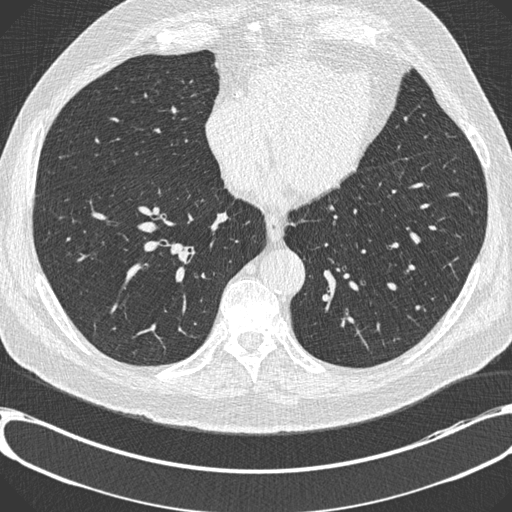
One axial slice (299 of 730, counting up from the lowest) of a chest CT acquired at 120 kVp with the B30f kernel; the image is 374 mm wide and the slice is 0.60 mm thick.
Pulmonary nodule outlined by one of the four readers; box left=415, top=306, right=420, bottom=310 (that reader's outline on this slice); longest diameter on this slice 4.3 mm. That reader's ratings, for the whole nodule: texture 5/5 (solid); margin 5/5 (circumscribed); sphericity 5/5 (round); calcification absent; internal structure soft tissue; subtlety 3/5; malignancy likelihood 2/5. Scale key (1–5): texture non-solid→solid, margin indistinct→circumscribed, sphericity linear→round, subtlety extremely subtle→obvious, malignancy likelihood highly unlikely→highly suspicious of cancer. Box edges are in pixels from the top-left corner of the image.